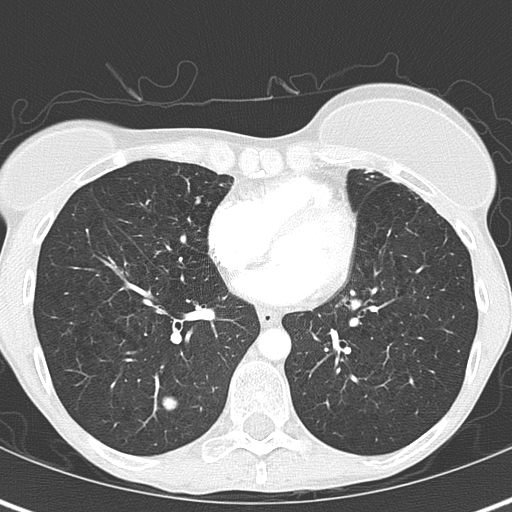
Axial chest CT slice 168 of 345 (counted from the lowest slice); tube voltage 120 kVp, convolution kernel B70f; slices 2.00 mm thick, image width 277 mm.
Pulmonary nodule at left=161, top=396, right=179, bottom=412 (box = the union of the readers' outlines on this slice), outlined by all four readers; longest diameter on this slice 9.2 mm on average over the four outlines (8.3–9.9 mm). Ratings, by the readers' most common answer with dissent counted, for the whole nodule: texture 5/5 (solid) from all four readers; margin 5/5 (circumscribed), all four readers agreeing; sphericity split among the readers: 3/5 (ovoid) (two), 5/5 (round) (two); calcification split among the readers: laminated calcification (two), solid calcification (two); internal structure soft tissue from all four readers; subtlety 5/5 from all four readers; malignancy likelihood 1/5 from all four readers. Scale key (1–5): texture non-solid→solid, margin indistinct→circumscribed, sphericity linear→round, subtlety extremely subtle→obvious, malignancy likelihood highly unlikely→highly suspicious of cancer. Box edges are in pixels from the top-left corner of the image.